Axial chest CT slice 105 of 127 (counted from the lowest slice); tube voltage 135 kVp, convolution kernel FC01; slices 3.00 mm thick, image width 384 mm.
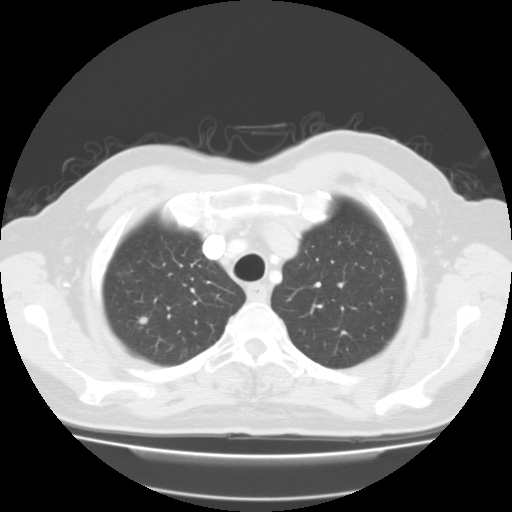
Pulmonary nodule at left=139, top=316, right=150, bottom=325 (box = the union of the readers' outlines on this slice), outlined by three of the four readers; longest diameter on this slice 7.9 mm on average over the three outlines (6.7–9.4 mm). The readers' prevailing ratings and who disagreed, for the whole nodule: most readers (two of three) put texture at 5/5 (solid), others 3/5 (part-solid) (one); margin 4/5 by two of three readers; the rest gave 3/5 (one); sphericity 4/5 from all three readers; calcification absent from all three readers; internal structure soft tissue, all three readers agreeing; subtlety split among the readers: 2/5 (one), 4/5 (one), 5/5 (one); most readers (two of three) put malignancy likelihood at 3/5, others 2/5 (one). Scale key (1–5): texture non-solid→solid, margin indistinct→circumscribed, sphericity linear→round, subtlety extremely subtle→obvious, malignancy likelihood highly unlikely→highly suspicious of cancer. Box edges are in pixels from the top-left corner of the image.